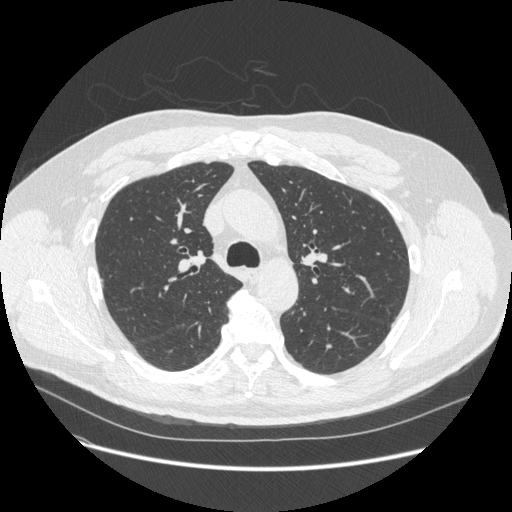
Axial slice 366 of 541 of a chest CT (slice 1 is the lowest), reconstructed with the STANDARD kernel at 120 kVp; 1.25 mm slice thickness and 400 mm image width.
Pulmonary nodule outlined by two of the four readers; box left=100, top=279, right=104, bottom=287 (the union of the readers' outlines on this slice); longest diameter on this slice 5.8 mm on average over the two outlines (5.2–6.4 mm). Ratings, by the readers' most common answer with dissent counted, for the whole nodule: texture 5/5 (solid), both readers agreeing; margin 5/5 (circumscribed), both readers agreeing; sphericity 3/5 (ovoid), both readers agreeing; calcification absent, both readers agreeing; internal structure soft tissue from both readers; subtlety 5/5, both readers agreeing; malignancy likelihood split among the readers: 2/5 (one), 3/5 (one). Scale key (1–5): texture non-solid→solid, margin indistinct→circumscribed, sphericity linear→round, subtlety extremely subtle→obvious, malignancy likelihood highly unlikely→highly suspicious of cancer. Box edges are in pixels from the top-left corner of the image.